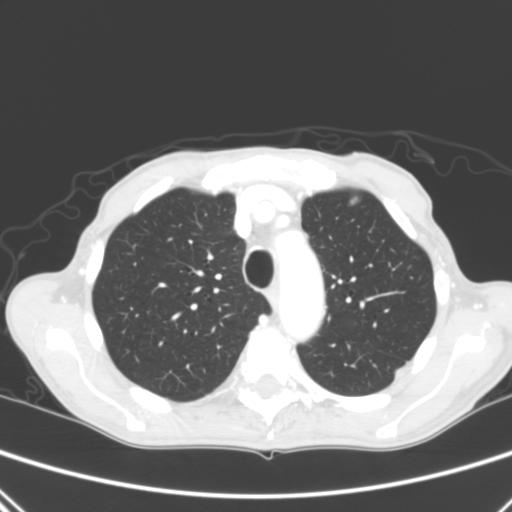
Axial chest CT slice 219 of 290 (counted from the lowest slice); tube voltage 120 kVp, convolution kernel B; slices 2.00 mm thick, image width 327 mm.
Pulmonary nodule outlined by all four readers; box left=393, top=366, right=405, bottom=378 (the union of the readers' outlines on this slice); longest diameter on this slice 7.7 mm on average over the four outlines (6.4–9.5 mm). Ratings, by the readers' most common answer with dissent counted, for the whole nodule: most readers (three of four) put texture at 5/5 (solid), others 4/5 (one); margin split among the readers: 4/5 (two), 5/5 (circumscribed) (two); sphericity 5/5 (round) by three of four readers; the rest gave 3/5 (ovoid) (one); calcification absent by three of four readers, laminated calcification (one); internal structure soft tissue from all four readers; subtlety 5/5 by three of four readers; the rest gave 4/5 (one); malignancy likelihood split among the readers: 2/5 (one), 3/5 (one), 4/5 (one), 5/5 (one). Scale key (1–5): texture non-solid→solid, margin indistinct→circumscribed, sphericity linear→round, subtlety extremely subtle→obvious, malignancy likelihood highly unlikely→highly suspicious of cancer. Box edges are in pixels from the top-left corner of the image.